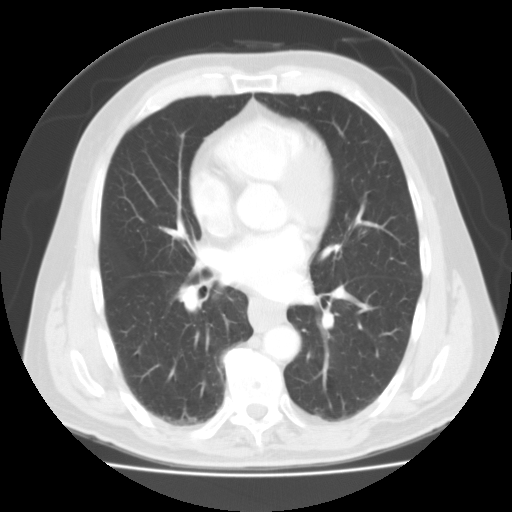
This is axial slice 52 of 103 (slice 1 is the lowest) of a chest CT; the image is 378 mm wide and the slice is 3.00 mm thick. The readers outlined no nodule of 3 mm or more on this slice.
Scan settings: 135 kVp, FC01 reconstruction kernel.